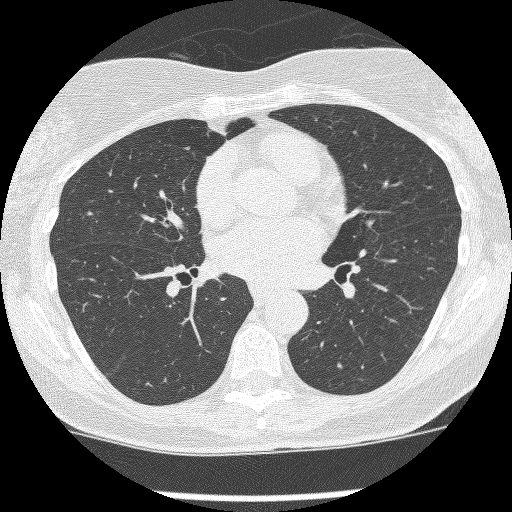
Axial chest CT slice 139 of 257 (counted from the lowest slice); tube voltage 120 kVp, convolution kernel BONE; slices 1.25 mm thick, image width 295 mm.
No nodule of 3 mm or larger was outlined by any of the four readers on this slice.